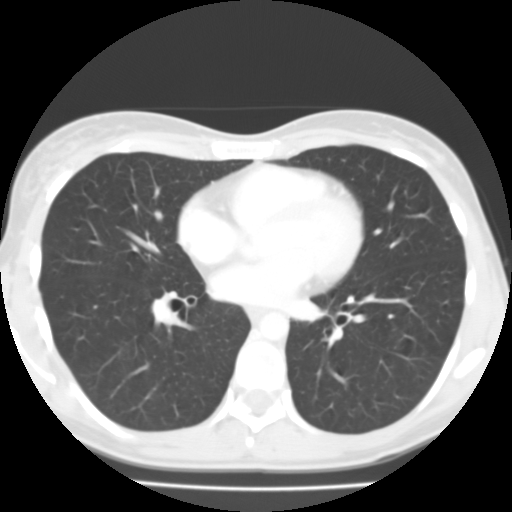
Chest CT, axial plane, 135 kVp, kernel FC01. Slice 53/111 from the bottom of the scan; thickness 3.00 mm; image width 298 mm.
None of the four readers outlined a nodule of 3 mm or more on this slice.